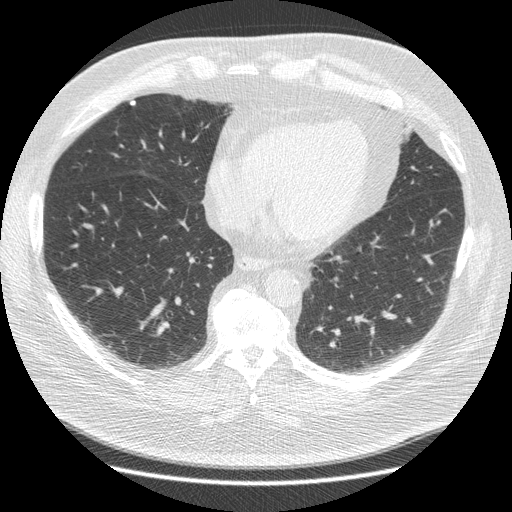
Axial slice 145 of 426 of a chest CT (slice 1 is the lowest), reconstructed with the STANDARD kernel at 120 kVp; 1.25 mm slice thickness and 380 mm image width.
Pulmonary nodule at left=129, top=100, right=136, bottom=106 (box = the union of the readers' outlines on this slice), outlined by three of the four readers; longest diameter on this slice 5.3 mm on average over the three outlines (5.0–5.7 mm). The readers' prevailing ratings and who disagreed, for the whole nodule: texture 5/5 (solid), all three readers agreeing; margin 5/5 (circumscribed) from all three readers; sphericity 3/5 (ovoid) by two of three readers; the rest gave 5/5 (round) (one); calcification solid calcification by two of three readers, absent (one); internal structure soft tissue from all three readers; most readers (two of three) put subtlety at 4/5, others 5/5 (one); most readers (two of three) put malignancy likelihood at 1/5, others 3/5 (one). Scale key (1–5): texture non-solid→solid, margin indistinct→circumscribed, sphericity linear→round, subtlety extremely subtle→obvious, malignancy likelihood highly unlikely→highly suspicious of cancer. Box edges are in pixels from the top-left corner of the image.